Axial slice 162 of 449 of a chest CT (slice 1 is the lowest), reconstructed with the STANDARD kernel at 120 kVp; 1.25 mm slice thickness and 380 mm image width.
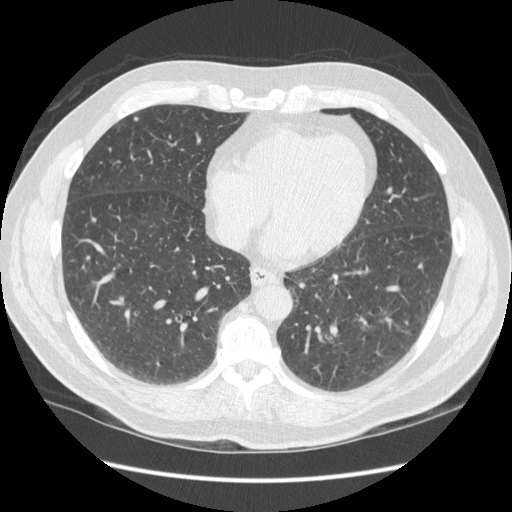
Pulmonary nodule at left=133, top=117, right=139, bottom=121 (box = that reader's outline on this slice), outlined by one of the four readers; longest diameter on this slice 5.0 mm. Ratings by that reader, for the whole nodule: texture 5/5 (solid); margin 5/5 (circumscribed); sphericity 5/5 (round); calcification absent; internal structure soft tissue; subtlety 4/5; malignancy likelihood 3/5. Scale key (1–5): texture non-solid→solid, margin indistinct→circumscribed, sphericity linear→round, subtlety extremely subtle→obvious, malignancy likelihood highly unlikely→highly suspicious of cancer. Box edges are in pixels from the top-left corner of the image.